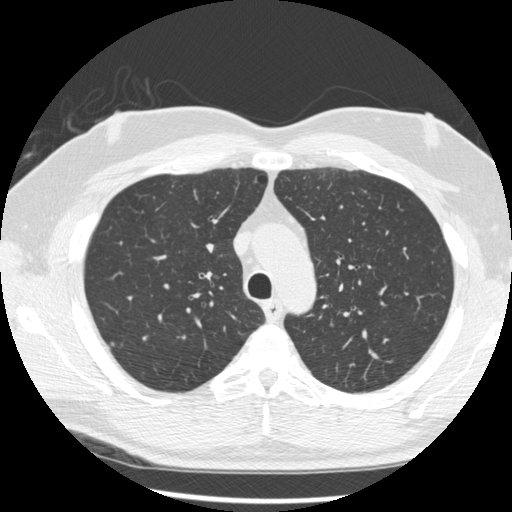
Chest CT, axial plane, 120 kVp, kernel STANDARD. Slice 347/522 from the bottom of the scan; thickness 1.25 mm; image width 360 mm.
Pulmonary nodule outlined by one of the four readers; box left=109, top=341, right=115, bottom=346 (that reader's outline on this slice); longest diameter on this slice 5.1 mm. Ratings by that reader, for the whole nodule: texture 5/5 (solid); margin 5/5 (circumscribed); sphericity 4/5; calcification absent; internal structure soft tissue; subtlety 4/5; malignancy likelihood 3/5. Scale key (1–5): texture non-solid→solid, margin indistinct→circumscribed, sphericity linear→round, subtlety extremely subtle→obvious, malignancy likelihood highly unlikely→highly suspicious of cancer. Box edges are in pixels from the top-left corner of the image.